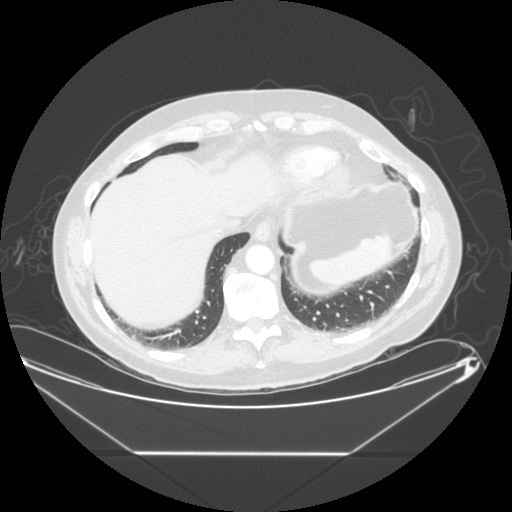
One axial slice (66 of 265, counting up from the lowest) of a chest CT acquired at 120 kVp with the STANDARD kernel; the image is 452 mm wide and the slice is 1.25 mm thick.
Pulmonary nodule outlined by all four readers, three of them on this slice; box left=131, top=334, right=136, bottom=340 (the union of the readers' outlines on this slice); median longest diameter on this slice 4.4 mm (readers' outlines 3.2–5.6 mm). Median ratings and the readers' spread, for the whole nodule: texture 5/5 (solid) from all four readers; margin 5/5 (circumscribed), all four readers agreeing; median sphericity 3.5/5 (readers ranged 3/5 (ovoid) to 5/5 (round)); calcification: solid calcification (three), absent (one); internal structure soft tissue from all four readers; median subtlety 4.5/5 (readers ranged 3–5); malignancy likelihood 1/5 at the median of four readers, spread 1–2. Scale key (1–5): texture non-solid→solid, margin indistinct→circumscribed, sphericity linear→round, subtlety extremely subtle→obvious, malignancy likelihood highly unlikely→highly suspicious of cancer. Box edges are in pixels from the top-left corner of the image.